One axial slice (95 of 133, counting up from the lowest) of a chest CT acquired at 120 kVp with the STANDARD kernel; the image is 360 mm wide and the slice is 2.50 mm thick.
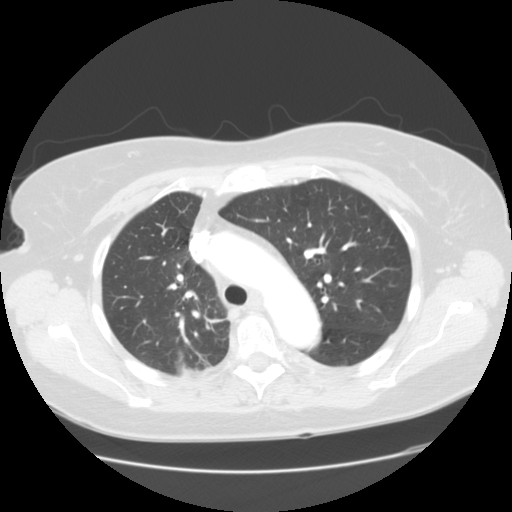
The readers outlined no nodule of 3 mm or more on this slice.